Chest CT, axial plane, 120 kVp, kernel D. Slice 99/280 from the bottom of the scan; thickness 1.00 mm; image width 341 mm.
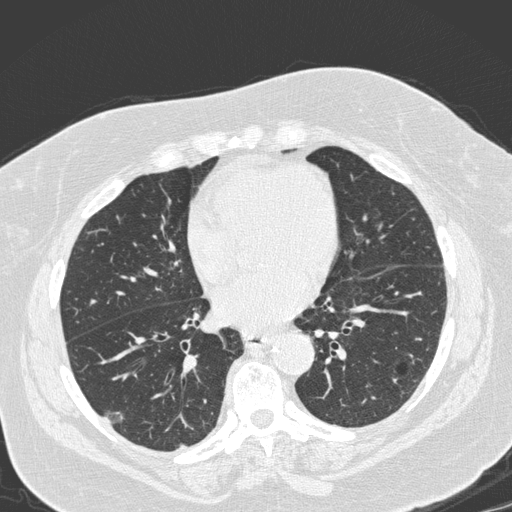
Pulmonary nodule outlined by two of the four readers; box left=105, top=410, right=124, bottom=426 (the union of the readers' outlines on this slice); longest diameter on this slice 12.9 mm on average over the two outlines (11.5–14.3 mm). Ratings, by the readers' most common answer with dissent counted, for the whole nodule: texture 1/5 (non-solid) from both readers; margin 2/5, both readers agreeing; sphericity split among the readers: 3/5 (ovoid) (one), 5/5 (round) (one); calcification absent, both readers agreeing; internal structure soft tissue, both readers agreeing; subtlety split among the readers: 1/5 (one), 4/5 (one); malignancy likelihood split among the readers: 2/5 (one), 3/5 (one). Scale key (1–5): texture non-solid→solid, margin indistinct→circumscribed, sphericity linear→round, subtlety extremely subtle→obvious, malignancy likelihood highly unlikely→highly suspicious of cancer. Box edges are in pixels from the top-left corner of the image.